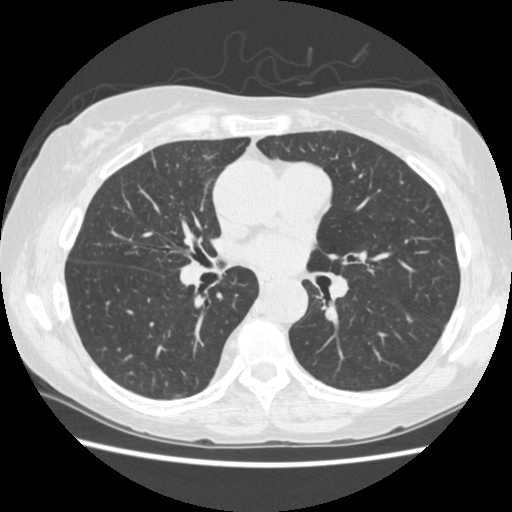
This is axial slice 251 of 477 (slice 1 is the lowest) of a chest CT; the image is 340 mm wide and the slice is 1.25 mm thick. Pulmonary nodule at left=406, top=314, right=413, bottom=323 (box = the union of the readers' outlines on this slice), outlined by two of the four readers; median longest diameter on this slice 6.5 mm (readers' outlines 6.1–6.8 mm). Median ratings and the readers' spread, for the whole nodule: texture 5/5 (solid), both readers agreeing; margin 4/5 at the median of two readers, spread 3/5 to 5/5 (circumscribed); sphericity 2.5/5 at the median of two readers, spread 2/5 to 3/5 (ovoid); calcification absent from both readers; internal structure soft tissue, both readers agreeing; subtlety 2/5 at the median of two readers, spread 1–3; malignancy likelihood 2/5 from both readers. Scale key (1–5): texture non-solid→solid, margin indistinct→circumscribed, sphericity linear→round, subtlety extremely subtle→obvious, malignancy likelihood highly unlikely→highly suspicious of cancer. Box edges are in pixels from the top-left corner of the image.
Scan settings: 120 kVp, STANDARD reconstruction kernel.